Axial chest CT slice 92 of 144 (counted from the lowest slice); tube voltage 120 kVp, convolution kernel STANDARD; slices 2.50 mm thick, image width 320 mm.
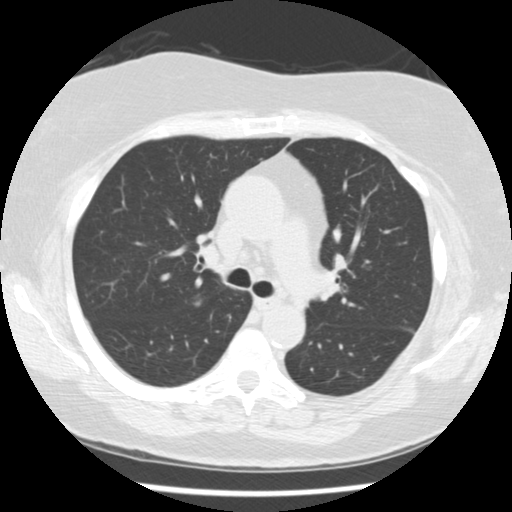
Pulmonary nodule at left=194, top=300, right=201, bottom=308 (box = the union of the readers' outlines on this slice), outlined by two of the four readers; median longest diameter on this slice 5.0 mm (readers' outlines 4.6–5.4 mm). Ratings, median across the readers with their spread, for the whole nodule: texture 5/5 (solid) from both readers; margin 4/5, both readers agreeing; median sphericity 4/5 (readers ranged 3/5 (ovoid) to 5/5 (round)); calcification absent from both readers; internal structure soft tissue from both readers; subtlety 3.5/5 at the median of two readers, spread 2–5; malignancy likelihood 2.5/5 at the median of two readers, spread 2–3. Scale key (1–5): texture non-solid→solid, margin indistinct→circumscribed, sphericity linear→round, subtlety extremely subtle→obvious, malignancy likelihood highly unlikely→highly suspicious of cancer. Box edges are in pixels from the top-left corner of the image.